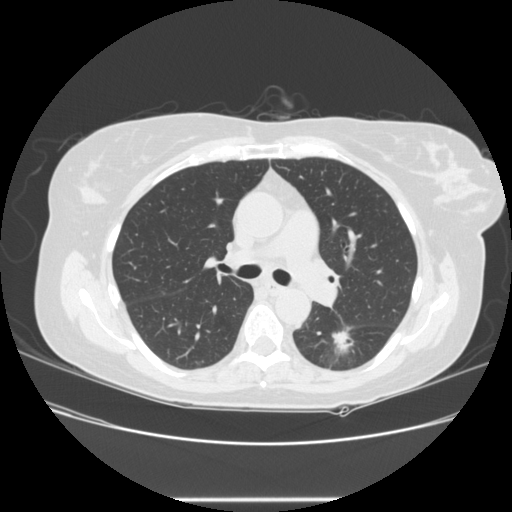
Axial slice 157 of 245 of a chest CT (slice 1 is the lowest), reconstructed with the STANDARD kernel at 120 kVp; 1.25 mm slice thickness and 374 mm image width.
Pulmonary nodule, outlined by all four readers. Box on this slice left=330, top=326, right=355, bottom=358, the union of the readers' outlines on this slice; median longest diameter on this slice 21.2 mm (readers' outlines 18.7–24.9 mm). Median ratings and the readers' spread, for the whole nodule: texture 5/5 (solid) from all four readers; margin 3.5/5 at the median of four readers, spread 1/5 (indistinct) to 4/5; sphericity 2.5/5 at the median of four readers, spread 2/5 to 4/5; calcification absent from all four readers; internal structure soft tissue, all four readers agreeing; subtlety 5/5, all four readers agreeing; median malignancy likelihood 5/5 (readers ranged 4–5). Scale key (1–5): texture non-solid→solid, margin indistinct→circumscribed, sphericity linear→round, subtlety extremely subtle→obvious, malignancy likelihood highly unlikely→highly suspicious of cancer. Box edges are in pixels from the top-left corner of the image.